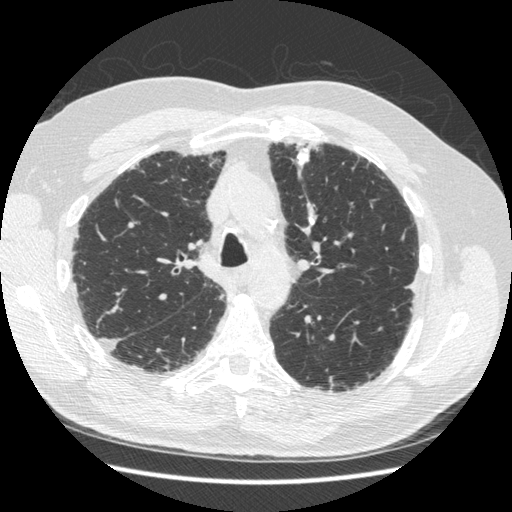
This is axial slice 346 of 497 (slice 1 is the lowest) of a chest CT; the image is 360 mm wide and the slice is 1.25 mm thick. Pulmonary nodule outlined by all four readers; box left=295, top=147, right=310, bottom=169 (the union of the readers' outlines on this slice); longest diameter on this slice 14.2 mm on average over the four outlines (11.4–16.4 mm). The readers' prevailing ratings and who disagreed, for the whole nodule: texture 5/5 (solid), all four readers agreeing; margin 5/5 (circumscribed) by three of four readers; the rest gave 3/5 (one); sphericity 5/5 (round) by two of four readers; the rest gave 2/5 (one), 4/5 (one); calcification solid calcification, all four readers agreeing; internal structure soft tissue, all four readers agreeing; subtlety 5/5 from all four readers; malignancy likelihood 1/5, all four readers agreeing. Scale key (1–5): texture non-solid→solid, margin indistinct→circumscribed, sphericity linear→round, subtlety extremely subtle→obvious, malignancy likelihood highly unlikely→highly suspicious of cancer. Box edges are in pixels from the top-left corner of the image.
Scan settings: 120 kVp, STANDARD reconstruction kernel.